Chest CT, axial plane, 120 kVp, kernel B45f. Slice 211/308 from the bottom of the scan; thickness 1.00 mm; image width 300 mm.
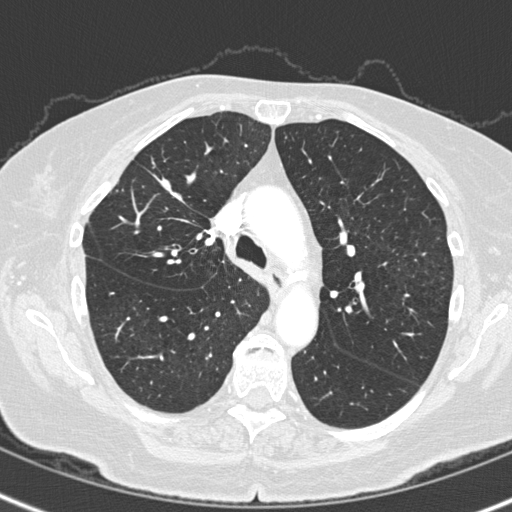
No nodule 3 mm or larger was outlined here by any reader.